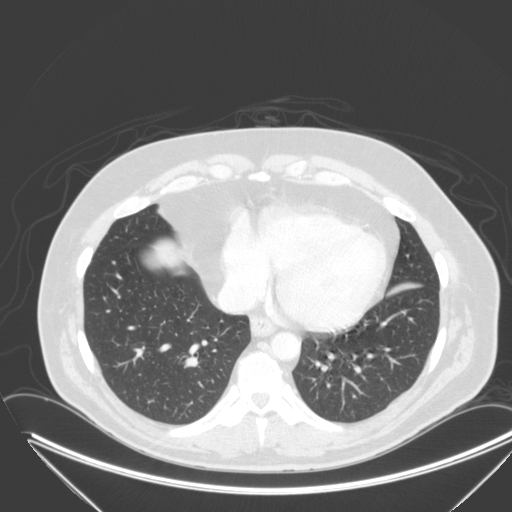
One axial slice (108 of 315, counting up from the lowest) of a chest CT acquired at 120 kVp with the B kernel; the image is 425 mm wide and the slice is 2.00 mm thick.
Pulmonary nodule at left=112, top=261, right=116, bottom=264 (box = that reader's outline on this slice), outlined by one of the four readers; longest diameter on this slice 3.7 mm. Ratings by that reader, for the whole nodule: texture 4/5; margin 5/5 (circumscribed); sphericity 5/5 (round); calcification absent; internal structure soft tissue; subtlety 5/5; malignancy likelihood 3/5. Scale key (1–5): texture non-solid→solid, margin indistinct→circumscribed, sphericity linear→round, subtlety extremely subtle→obvious, malignancy likelihood highly unlikely→highly suspicious of cancer. Box edges are in pixels from the top-left corner of the image.